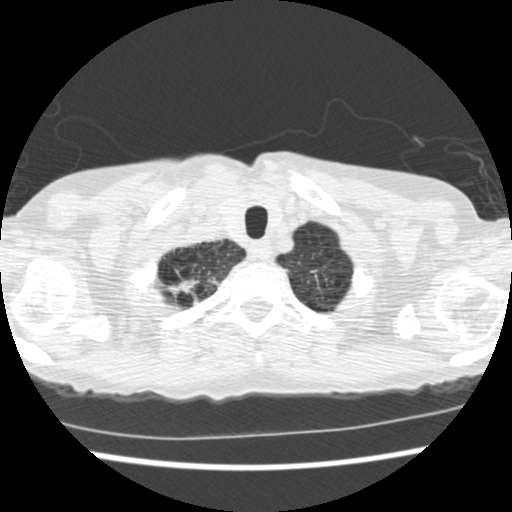
Chest CT, axial plane, 120 kVp, kernel STANDARD. Slice 489/541 from the bottom of the scan; thickness 1.25 mm; image width 300 mm.
Pulmonary nodule at left=163, top=280, right=199, bottom=301 (box = that reader's outline on this slice), outlined by one of the four readers; longest diameter on this slice 23.1 mm. Ratings by that reader, for the whole nodule: texture 5/5 (solid); margin 1/5 (indistinct); sphericity 2/5; calcification absent; internal structure soft tissue; subtlety 4/5; malignancy likelihood 4/5. Scale key (1–5): texture non-solid→solid, margin indistinct→circumscribed, sphericity linear→round, subtlety extremely subtle→obvious, malignancy likelihood highly unlikely→highly suspicious of cancer. Box edges are in pixels from the top-left corner of the image.